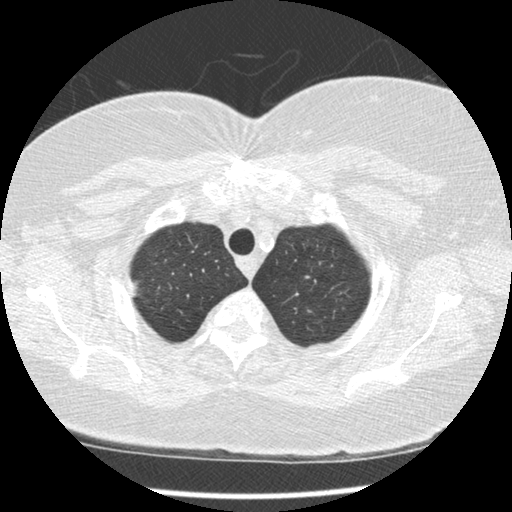
Chest CT, axial plane, 120 kVp, kernel STANDARD. Slice 321/375 from the bottom of the scan; thickness 1.25 mm; image width 320 mm.
Pulmonary nodule at left=126, top=275, right=137, bottom=297 (box = the one reader's outline on this slice), outlined by all four readers, one of them on this slice; longest diameter on this slice 14.4 mm. The readers' ratings, as ranges where they differ, for the whole nodule: texture from 4/5 to 5/5 (solid) across the four readers; margin from 3/5 to 5/5 (circumscribed) across the four readers; sphericity from 2/5 to 5/5 (round) across the four readers; calcification absent, all four readers agreeing; internal structure soft tissue, all four readers agreeing; subtlety 5/5 from all four readers; malignancy likelihood rated between 3 and 5 out of 5 by the four readers. Scale key (1–5): texture non-solid→solid, margin indistinct→circumscribed, sphericity linear→round, subtlety extremely subtle→obvious, malignancy likelihood highly unlikely→highly suspicious of cancer. Box edges are in pixels from the top-left corner of the image.